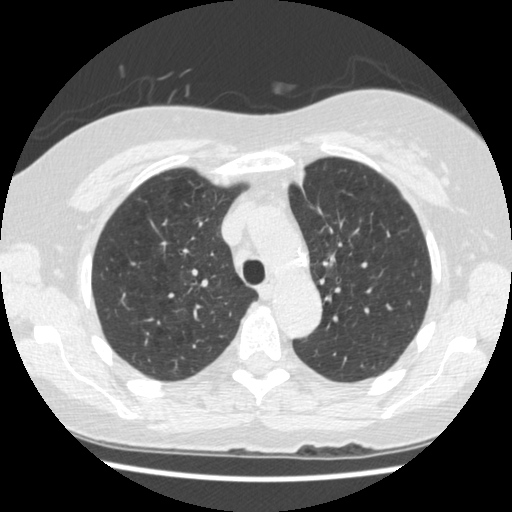
Chest CT, axial plane, 120 kVp, kernel STANDARD. Slice 344/474 from the bottom of the scan; thickness 1.25 mm; image width 320 mm.
Pulmonary nodule, outlined by one of the four readers. Box on this slice left=328, top=253, right=335, bottom=268, that reader's outline on this slice; longest diameter on this slice 10.3 mm. That reader's ratings, for the whole nodule: texture 1/5 (non-solid); margin 2/5; sphericity 3/5 (ovoid); calcification absent; internal structure soft tissue; subtlety 3/5; malignancy likelihood 2/5. Scale key (1–5): texture non-solid→solid, margin indistinct→circumscribed, sphericity linear→round, subtlety extremely subtle→obvious, malignancy likelihood highly unlikely→highly suspicious of cancer. Box edges are in pixels from the top-left corner of the image.